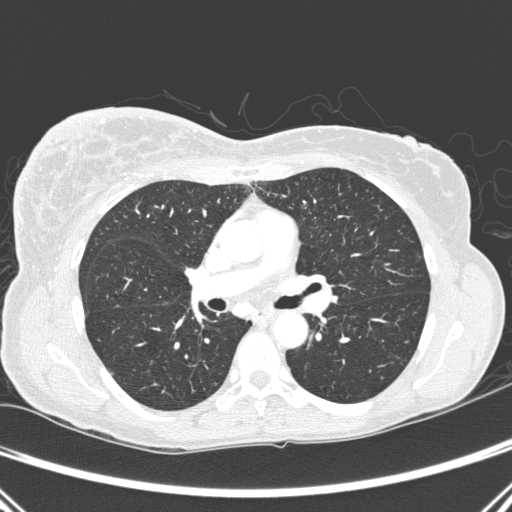
Axial chest CT slice 155 of 275 (counted from the lowest slice); 1.00 mm thick, image width 337 mm. The readers outlined no nodule of 3 mm or more on this slice.
Scan settings: 120 kVp, D reconstruction kernel.